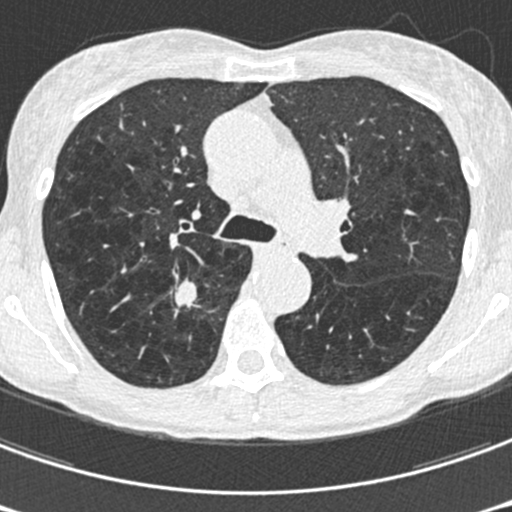
Axial chest CT slice 404 of 633 (counted from the lowest slice); tube voltage 120 kVp, convolution kernel B30f; slices 0.60 mm thick, image width 277 mm.
Pulmonary nodule, outlined by all four readers. Box on this slice left=174, top=279, right=196, bottom=307, the union of the readers' outlines on this slice; longest diameter on this slice 15.4 mm on average over the four outlines (15.0–15.8 mm). The readers' prevailing ratings and who disagreed, for the whole nodule: texture 5/5 (solid), all four readers agreeing; margin 2/5 by two of four readers; the rest gave 1/5 (indistinct) (one), 3/5 (one); sphericity 3/5 (ovoid) by two of four readers; the rest gave 2/5 (one), 4/5 (one); calcification absent, all four readers agreeing; internal structure soft tissue from all four readers; most readers (three of four) put subtlety at 5/5, others 4/5 (one); malignancy likelihood 5/5 by three of four readers; the rest gave 4/5 (one). Scale key (1–5): texture non-solid→solid, margin indistinct→circumscribed, sphericity linear→round, subtlety extremely subtle→obvious, malignancy likelihood highly unlikely→highly suspicious of cancer. Box edges are in pixels from the top-left corner of the image.